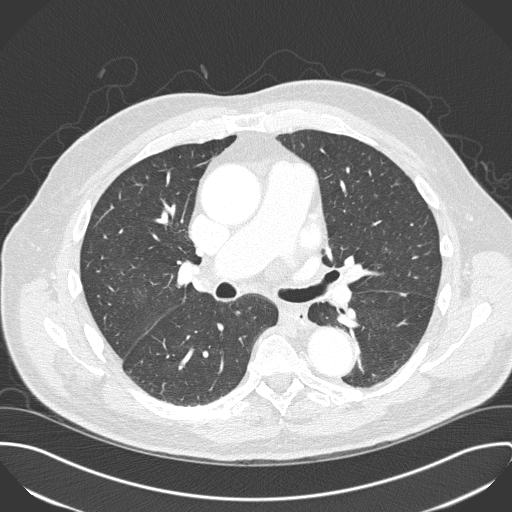
Chest CT, axial plane, 120 kVp, kernel B45f. Slice 190/330 from the bottom of the scan; thickness 1.00 mm; image width 390 mm.
Pulmonary nodule at left=399, top=292, right=408, bottom=297 (box = the union of the readers' outlines on this slice), outlined by three of the four readers; median longest diameter on this slice 6.1 mm (readers' outlines 5.1–6.6 mm). Ratings, median across the readers with their spread, for the whole nodule: median texture 5/5 (solid) (readers ranged 4/5 to 5/5 (solid)); margin 4/5 at the median of three readers, spread 2/5 to 5/5 (circumscribed); median sphericity 3/5 (ovoid) (readers ranged 2/5 to 4/5); calcification absent, all three readers agreeing; internal structure soft tissue, all three readers agreeing; median subtlety 3/5 (readers ranged 2–3); malignancy likelihood 2/5 at the median of three readers, spread 1–3. Scale key (1–5): texture non-solid→solid, margin indistinct→circumscribed, sphericity linear→round, subtlety extremely subtle→obvious, malignancy likelihood highly unlikely→highly suspicious of cancer. Box edges are in pixels from the top-left corner of the image.